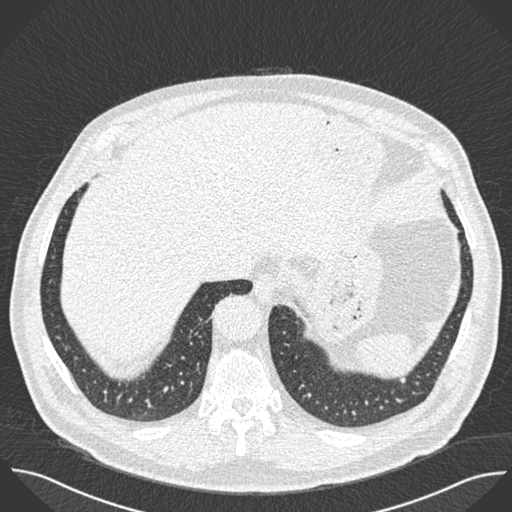
This is axial slice 162 of 493 (slice 1 is the lowest) of a chest CT; the image is 390 mm wide and the slice is 0.75 mm thick. Pulmonary nodule, outlined by one of the four readers. Box on this slice left=399, top=377, right=406, bottom=384, that reader's outline on this slice; longest diameter on this slice 6.1 mm. Ratings by that reader, for the whole nodule: texture 5/5 (solid); margin 4/5; sphericity 4/5; calcification absent; internal structure soft tissue; subtlety 3/5; malignancy likelihood 3/5. Scale key (1–5): texture non-solid→solid, margin indistinct→circumscribed, sphericity linear→round, subtlety extremely subtle→obvious, malignancy likelihood highly unlikely→highly suspicious of cancer. Box edges are in pixels from the top-left corner of the image.
Scan settings: 120 kVp, B30f reconstruction kernel.